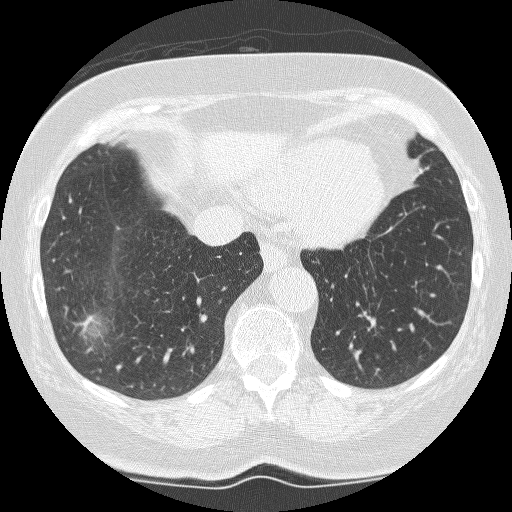
This is axial slice 77 of 246 (slice 1 is the lowest) of a chest CT; the image is 290 mm wide and the slice is 1.25 mm thick. Pulmonary nodule, outlined by all four readers, three of them on this slice. Box on this slice left=362, top=310, right=377, bottom=329, the union of the readers' outlines on this slice; the three outlines give a longest diameter on this slice between 5.4 and 11.5 mm. The readers' ratings, as ranges where they differ, for the whole nodule: texture 5/5 (solid), all four readers agreeing; margin from 2/5 to 4/5 across the four readers; sphericity from 2/5 to 4/5 across the four readers; calcification absent, all four readers agreeing; internal structure soft tissue from all four readers; subtlety rated between 4 and 5 out of 5 by the four readers; malignancy likelihood 3–5/5 (the readers disagree). Scale key (1–5): texture non-solid→solid, margin indistinct→circumscribed, sphericity linear→round, subtlety extremely subtle→obvious, malignancy likelihood highly unlikely→highly suspicious of cancer. Box edges are in pixels from the top-left corner of the image.
Scan settings: 120 kVp, BONE reconstruction kernel.